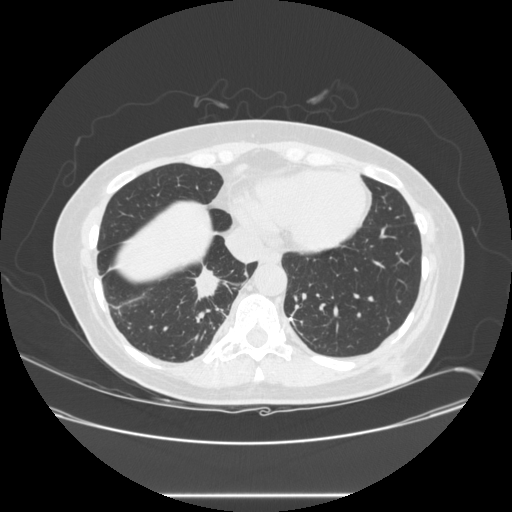
Axial chest CT slice 95 of 257 (counted from the lowest slice); tube voltage 120 kVp, convolution kernel STANDARD; slices 1.25 mm thick, image width 400 mm.
Pulmonary nodule at left=190, top=263, right=223, bottom=301 (box = the union of the readers' outlines on this slice), outlined by all four readers; the four outlines give a longest diameter on this slice between 22.2 and 29.9 mm. Ratings across the readers, for the whole nodule: texture 5/5 (solid), all four readers agreeing; margin from 1/5 (indistinct) to 5/5 (circumscribed) across the four readers; sphericity from 3/5 (ovoid) to 4/5 across the four readers; calcification absent from all four readers; internal structure soft tissue from all four readers; subtlety 5/5, all four readers agreeing; malignancy likelihood 5/5, all four readers agreeing. Scale key (1–5): texture non-solid→solid, margin indistinct→circumscribed, sphericity linear→round, subtlety extremely subtle→obvious, malignancy likelihood highly unlikely→highly suspicious of cancer. Box edges are in pixels from the top-left corner of the image.